Chest CT, axial plane, 120 kVp, kernel LUNG. Slice 72/130 from the bottom of the scan; thickness 2.50 mm; image width 340 mm.
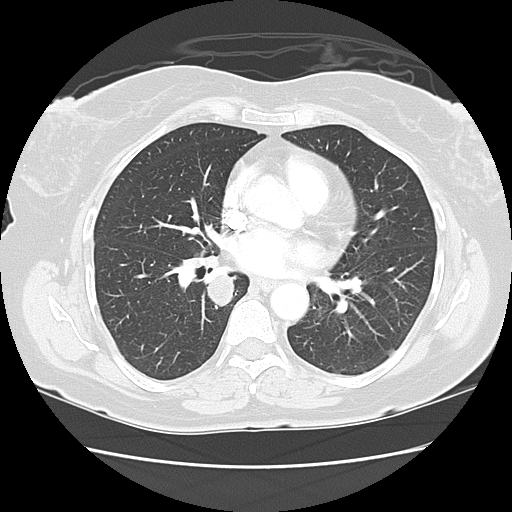
Pulmonary nodule outlined by all four readers; box left=207, top=273, right=234, bottom=306 (the union of the readers' outlines on this slice); median longest diameter on this slice 21.4 mm (readers' outlines 21.2–22.9 mm). Ratings, median across the readers with their spread, for the whole nodule: texture 5/5 (solid), all four readers agreeing; margin 5/5 (circumscribed) at the median of four readers, spread 4/5 to 5/5 (circumscribed); median sphericity 4.5/5 (readers ranged 4/5 to 5/5 (round)); calcification absent, all four readers agreeing; internal structure soft tissue, all four readers agreeing; subtlety 5/5 from all four readers; malignancy likelihood 5/5 at the median of four readers, spread 2–5. Scale key (1–5): texture non-solid→solid, margin indistinct→circumscribed, sphericity linear→round, subtlety extremely subtle→obvious, malignancy likelihood highly unlikely→highly suspicious of cancer. Box edges are in pixels from the top-left corner of the image.